Chest CT, axial plane, 120 kVp, kernel D. Slice 188/290 from the bottom of the scan; thickness 2.00 mm; image width 332 mm.
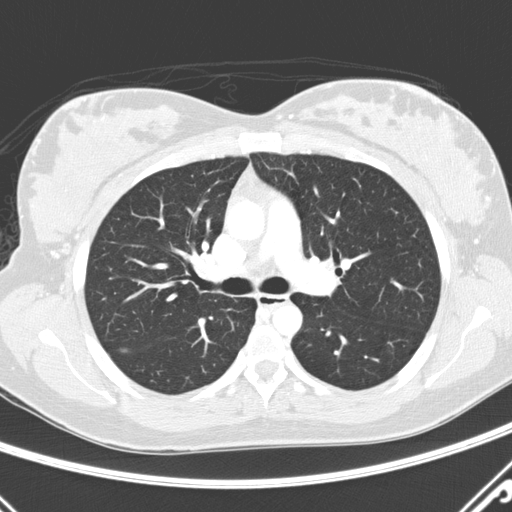
Pulmonary nodule, outlined by one of the four readers. Box on this slice left=120, top=348, right=128, bottom=353, that reader's outline on this slice; longest diameter on this slice 5.8 mm. Ratings by that reader, for the whole nodule: texture 4/5; margin 1/5 (indistinct); sphericity 3/5 (ovoid); calcification absent; internal structure soft tissue; subtlety 5/5; malignancy likelihood 3/5. Scale key (1–5): texture non-solid→solid, margin indistinct→circumscribed, sphericity linear→round, subtlety extremely subtle→obvious, malignancy likelihood highly unlikely→highly suspicious of cancer. Box edges are in pixels from the top-left corner of the image.